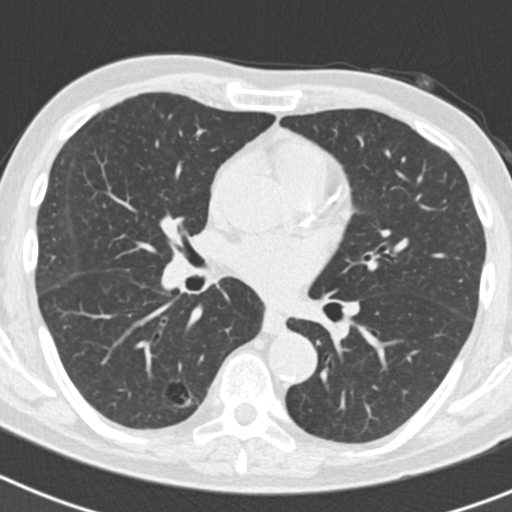
One axial slice (101 of 186, counting up from the lowest) of a chest CT acquired at 120 kVp with the B30f kernel; the image is 300 mm wide and the slice is 2.00 mm thick.
Pulmonary nodule, outlined by one of the four readers. Box on this slice left=174, top=382, right=195, bottom=407, that reader's outline on this slice; longest diameter on this slice 16.0 mm. That reader's ratings, for the whole nodule: texture 1/5 (non-solid); margin 2/5; sphericity 4/5; calcification absent; internal structure soft tissue; subtlety 5/5; malignancy likelihood 3/5. Scale key (1–5): texture non-solid→solid, margin indistinct→circumscribed, sphericity linear→round, subtlety extremely subtle→obvious, malignancy likelihood highly unlikely→highly suspicious of cancer. Box edges are in pixels from the top-left corner of the image.